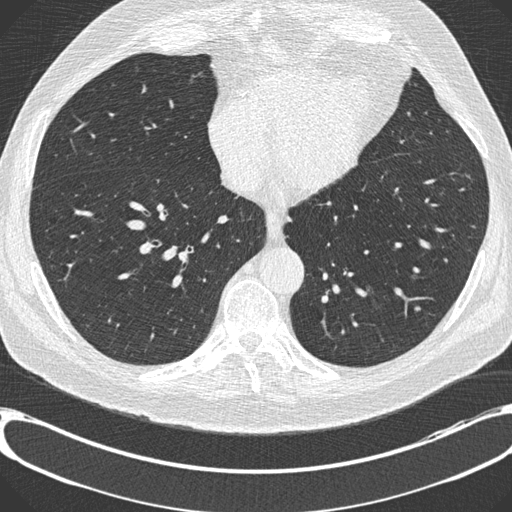
Chest CT, axial plane, 120 kVp, kernel B30f. Slice 291/730 from the bottom of the scan; thickness 0.60 mm; image width 374 mm.
Pulmonary nodule outlined by one of the four readers; box left=413, top=306, right=420, bottom=311 (that reader's outline on this slice); longest diameter on this slice 5.7 mm. That reader's ratings, for the whole nodule: texture 5/5 (solid); margin 5/5 (circumscribed); sphericity 5/5 (round); calcification absent; internal structure soft tissue; subtlety 3/5; malignancy likelihood 2/5. Scale key (1–5): texture non-solid→solid, margin indistinct→circumscribed, sphericity linear→round, subtlety extremely subtle→obvious, malignancy likelihood highly unlikely→highly suspicious of cancer. Box edges are in pixels from the top-left corner of the image.